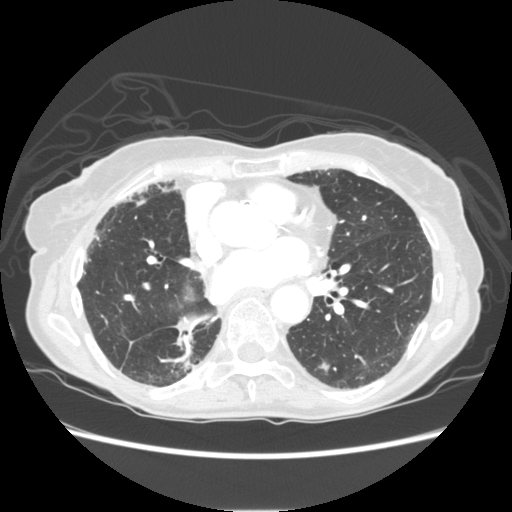
Axial chest CT slice 63 of 131 (counted from the lowest slice); tube voltage 120 kVp, convolution kernel STANDARD; slices 2.50 mm thick, image width 360 mm.
Pulmonary nodule at left=316, top=362, right=330, bottom=373 (box = the union of the readers' outlines on this slice), outlined by two of the four readers; longest diameter on this slice 9.4–10.2 mm across the two outlines. Ratings across the readers, for the whole nodule: texture from 3/5 (part-solid) to 5/5 (solid) across the two readers; margin from 2/5 to 4/5 across the two readers; sphericity from 3/5 (ovoid) to 4/5 across the two readers; calcification absent, both readers agreeing; internal structure soft tissue from both readers; subtlety 3–4/5 (the readers disagree); malignancy likelihood from 2/5 to 4/5 across the two readers. Scale key (1–5): texture non-solid→solid, margin indistinct→circumscribed, sphericity linear→round, subtlety extremely subtle→obvious, malignancy likelihood highly unlikely→highly suspicious of cancer. Box edges are in pixels from the top-left corner of the image.